Chest CT, axial plane, 120 kVp, kernel B45f. Slice 232/347 from the bottom of the scan; thickness 1.00 mm; image width 320 mm.
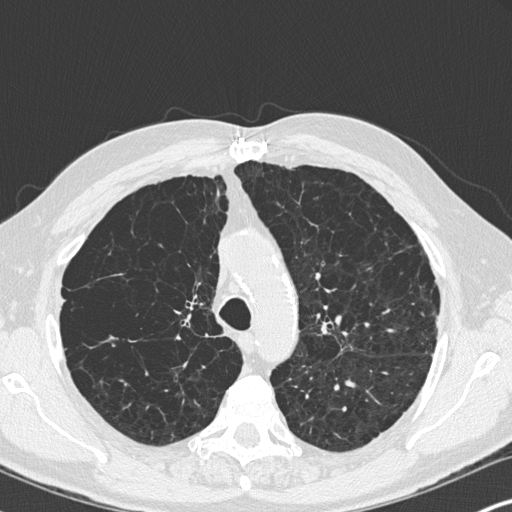
Pulmonary nodule outlined by all four readers, one of them on this slice; box left=370, top=370, right=373, bottom=373 (the one reader's outline on this slice); longest diameter on this slice 2.7 mm. Ratings, median across the readers with their spread, for the whole nodule: texture 5/5 (solid) from all four readers; median margin 5/5 (circumscribed) (readers ranged 4/5 to 5/5 (circumscribed)); sphericity 3.5/5 at the median of four readers, spread 2/5 to 4/5; calcification absent, all four readers agreeing; internal structure soft tissue, all four readers agreeing; subtlety 3.5/5 at the median of four readers, spread 3–5; median malignancy likelihood 3/5 (readers ranged 2–3). Scale key (1–5): texture non-solid→solid, margin indistinct→circumscribed, sphericity linear→round, subtlety extremely subtle→obvious, malignancy likelihood highly unlikely→highly suspicious of cancer. Box edges are in pixels from the top-left corner of the image.